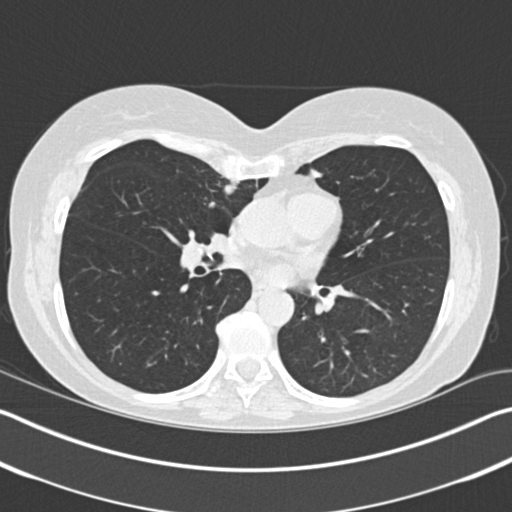
Axial chest CT slice 94 of 183 (counted from the lowest slice); 2.00 mm thick, image width 340 mm. Two pulmonary nodules on this slice, listed from the image's left to its right. (1) Pulmonary nodule, outlined by all four readers. Box on this slice left=208, top=201, right=216, bottom=210, the union of the readers' outlines on this slice; longest diameter on this slice 1.5–6.3 mm across the four outlines. The readers' ratings, as ranges where they differ, for the whole nodule: texture 5/5 (solid) from all four readers; margin 5/5 (circumscribed) from all four readers; sphericity from 3/5 (ovoid) to 5/5 (round) across the four readers; calcification absent, all four readers agreeing; internal structure soft tissue, all four readers agreeing; subtlety from 2/5 to 4/5 across the four readers; malignancy likelihood 2–3/5 (the readers disagree). (2) Pulmonary nodule at left=224, top=180, right=240, bottom=196 (box = the union of the readers' outlines on this slice), outlined by all four readers; longest diameter on this slice 5.9–12.2 mm across the four outlines. Ratings across the readers, for the whole nodule: texture 5/5 (solid), all four readers agreeing; margin from 4/5 to 5/5 (circumscribed) across the four readers; sphericity from 3/5 (ovoid) to 4/5 across the four readers; calcification absent from all four readers; internal structure soft tissue from all four readers; subtlety from 4/5 to 5/5 across the four readers; malignancy likelihood rated between 3 and 5 out of 5 by the four readers. Scale key (1–5): texture non-solid→solid, margin indistinct→circumscribed, sphericity linear→round, subtlety extremely subtle→obvious, malignancy likelihood highly unlikely→highly suspicious of cancer. Box edges are in pixels from the top-left corner of the image.
Acquired at 120 kVp and reconstructed with the B30f kernel.